Axial slice 60 of 116 of a chest CT (slice 1 is the lowest), reconstructed with the FC01 kernel at 135 kVp; 3.00 mm slice thickness and 366 mm image width.
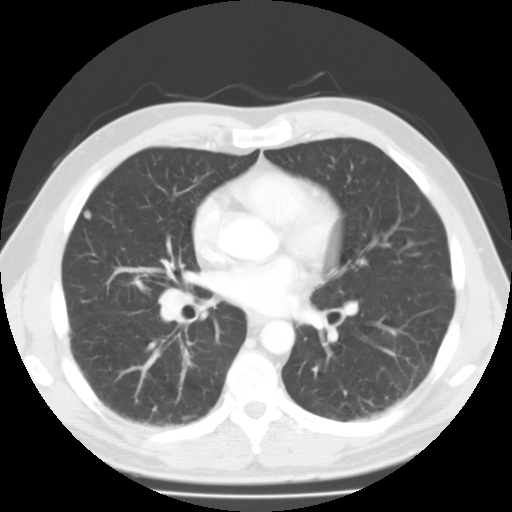
Pulmonary nodule outlined by three of the four readers; box left=84, top=210, right=92, bottom=221 (the union of the readers' outlines on this slice); longest diameter on this slice 7.5 mm on average over the three outlines (6.7–8.9 mm). Ratings, by the readers' most common answer with dissent counted, for the whole nodule: most readers (two of three) put texture at 4/5, others 5/5 (solid) (one); margin split among the readers: 3/5 (one), 4/5 (one), 5/5 (circumscribed) (one); most readers (two of three) put sphericity at 5/5 (round), others 4/5 (one); calcification absent from all three readers; internal structure soft tissue from all three readers; subtlety 4/5 by two of three readers; the rest gave 3/5 (one); most readers (two of three) put malignancy likelihood at 3/5, others 1/5 (one). Scale key (1–5): texture non-solid→solid, margin indistinct→circumscribed, sphericity linear→round, subtlety extremely subtle→obvious, malignancy likelihood highly unlikely→highly suspicious of cancer. Box edges are in pixels from the top-left corner of the image.